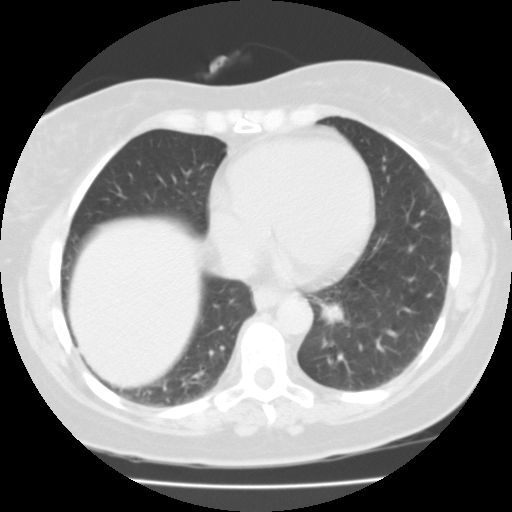
Chest CT, axial plane, 135 kVp, kernel FC01. Slice 25/87 from the bottom of the scan; thickness 3.00 mm; image width 333 mm.
Pulmonary nodule outlined by all four readers; box left=317, top=300, right=345, bottom=325 (the union of the readers' outlines on this slice); median longest diameter on this slice 20.0 mm (readers' outlines 16.6–21.3 mm). Ratings, median across the readers with their spread, for the whole nodule: texture 5/5 (solid) at the median of four readers, spread 4/5 to 5/5 (solid); median margin 3.5/5 (readers ranged 2/5 to 4/5); sphericity 4/5, all four readers agreeing; calcification absent, all four readers agreeing; internal structure soft tissue from all four readers; median subtlety 4.5/5 (readers ranged 4–5); median malignancy likelihood 3.5/5 (readers ranged 3–5). Scale key (1–5): texture non-solid→solid, margin indistinct→circumscribed, sphericity linear→round, subtlety extremely subtle→obvious, malignancy likelihood highly unlikely→highly suspicious of cancer. Box edges are in pixels from the top-left corner of the image.